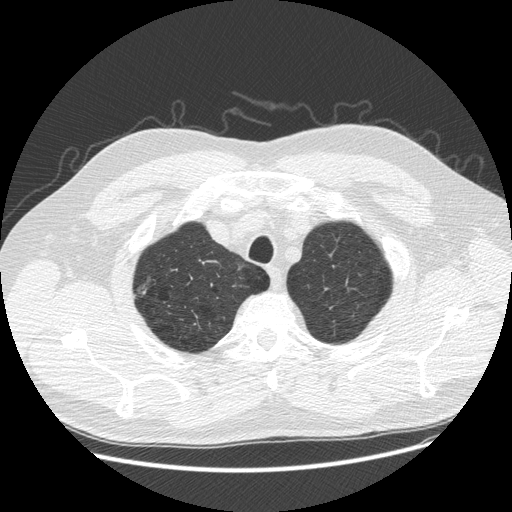
Axial chest CT slice 417 of 481 (counted from the lowest slice); tube voltage 120 kVp, convolution kernel STANDARD; slices 1.25 mm thick, image width 380 mm.
Pulmonary nodule at left=137, top=277, right=152, bottom=293 (box = the one reader's outline on this slice), outlined by two of the four readers, one of them on this slice; longest diameter on this slice 15.2 mm. Ratings, median across the readers with their spread, for the whole nodule: texture 1/5 (non-solid) from both readers; median margin 1.5/5 (readers ranged 1/5 (indistinct) to 2/5); sphericity 4/5 at the median of two readers, spread 3/5 (ovoid) to 5/5 (round); calcification absent, both readers agreeing; internal structure soft tissue, both readers agreeing; median subtlety 1.5/5 (readers ranged 1–2); malignancy likelihood 3/5 at the median of two readers, spread 2–4. Scale key (1–5): texture non-solid→solid, margin indistinct→circumscribed, sphericity linear→round, subtlety extremely subtle→obvious, malignancy likelihood highly unlikely→highly suspicious of cancer. Box edges are in pixels from the top-left corner of the image.